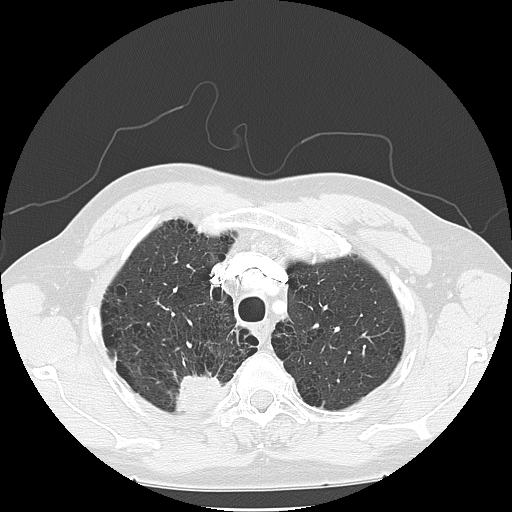
One axial slice (107 of 133, counting up from the lowest) of a chest CT acquired at 120 kVp with the LUNG kernel; the image is 360 mm wide and the slice is 2.50 mm thick.
Pulmonary nodule, outlined by one of the four readers. Box on this slice left=178, top=376, right=220, bottom=411, that reader's outline on this slice; longest diameter on this slice 36.5 mm. Ratings by that reader, for the whole nodule: texture 5/5 (solid); margin 3/5; sphericity 3/5 (ovoid); calcification absent; internal structure soft tissue; subtlety 5/5; malignancy likelihood 2/5. Scale key (1–5): texture non-solid→solid, margin indistinct→circumscribed, sphericity linear→round, subtlety extremely subtle→obvious, malignancy likelihood highly unlikely→highly suspicious of cancer. Box edges are in pixels from the top-left corner of the image.